Axial slice 401 of 423 of a chest CT (slice 1 is the lowest), reconstructed with the B30f kernel at 120 kVp; 0.75 mm slice thickness and 266 mm image width.
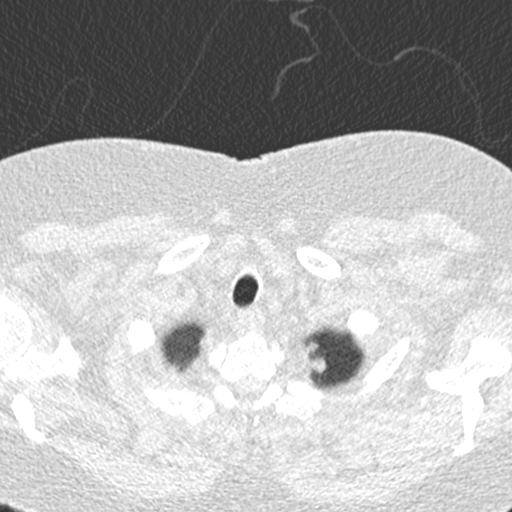
Pulmonary nodule, outlined by one of the four readers. Box on this slice left=311, top=357, right=327, bottom=374, that reader's outline on this slice; longest diameter on this slice 9.5 mm. Ratings by that reader, for the whole nodule: texture 5/5 (solid); margin 4/5; sphericity 4/5; calcification absent; internal structure soft tissue; subtlety 5/5; malignancy likelihood 3/5. Scale key (1–5): texture non-solid→solid, margin indistinct→circumscribed, sphericity linear→round, subtlety extremely subtle→obvious, malignancy likelihood highly unlikely→highly suspicious of cancer. Box edges are in pixels from the top-left corner of the image.